Chest CT, axial plane, 120 kVp, kernel STANDARD. Slice 239/426 from the bottom of the scan; thickness 1.25 mm; image width 280 mm.
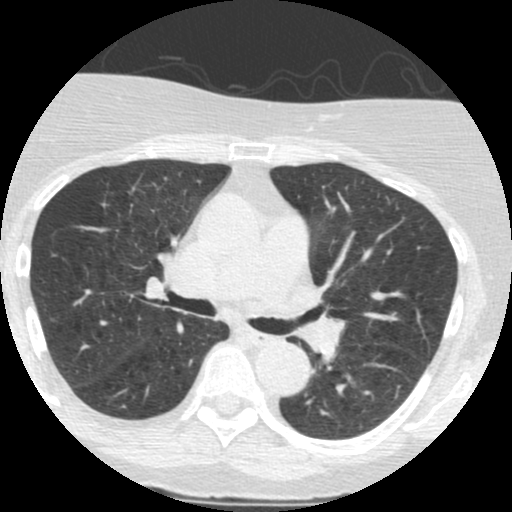
No nodule 3 mm or larger was outlined here by any reader.